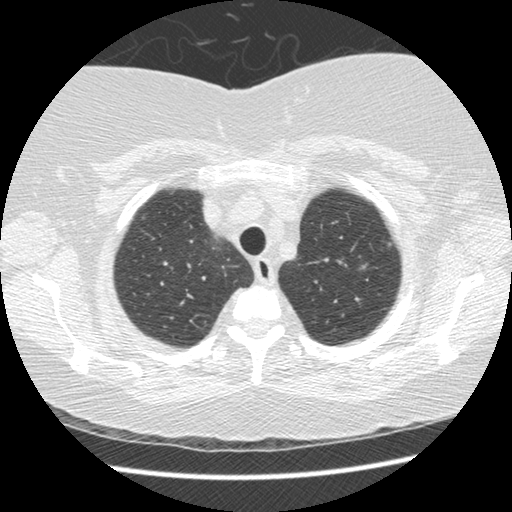
Axial chest CT slice 413 of 474 (counted from the lowest slice); tube voltage 120 kVp, convolution kernel STANDARD; slices 1.25 mm thick, image width 330 mm.
Pulmonary nodule, outlined by three of the four readers, two of them on this slice. Box on this slice left=359, top=265, right=366, bottom=270, the union of the readers' outlines on this slice; longest diameter on this slice 2.9–5.5 mm across the two outlines. The readers' ratings, as ranges where they differ, for the whole nodule: texture from 1/5 (non-solid) to 5/5 (solid) across the three readers; margin from 2/5 to 4/5 across the three readers; sphericity from 4/5 to 5/5 (round) across the three readers; calcification absent, all three readers agreeing; internal structure soft tissue from all three readers; subtlety rated between 4 and 5 out of 5 by the three readers; malignancy likelihood 4/5, all three readers agreeing. Scale key (1–5): texture non-solid→solid, margin indistinct→circumscribed, sphericity linear→round, subtlety extremely subtle→obvious, malignancy likelihood highly unlikely→highly suspicious of cancer. Box edges are in pixels from the top-left corner of the image.